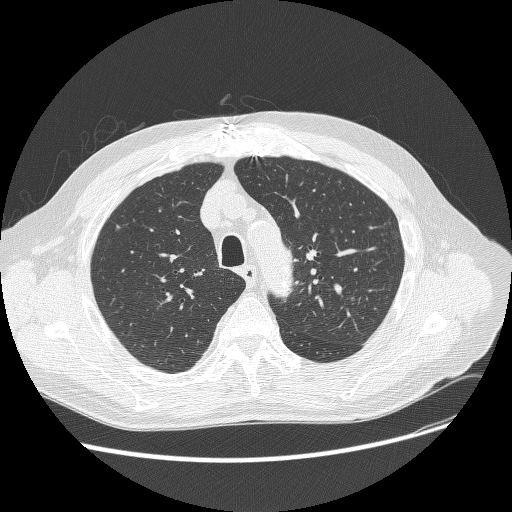
This is axial slice 209 of 268 (slice 1 is the lowest) of a chest CT; the image is 380 mm wide and the slice is 1.25 mm thick. Pulmonary nodule, outlined by three of the four readers. Box on this slice left=329, top=227, right=336, bottom=235, the union of the readers' outlines on this slice; longest diameter on this slice 5.5 mm on average over the three outlines (4.3–6.1 mm). Ratings, by the readers' most common answer with dissent counted, for the whole nodule: texture 1/5 (non-solid) by two of three readers; the rest gave 2/5 (one); margin 1/5 (indistinct) by two of three readers; the rest gave 3/5 (one); sphericity 4/5 by two of three readers; the rest gave 3/5 (ovoid) (one); calcification absent, all three readers agreeing; internal structure soft tissue from all three readers; most readers (two of three) put subtlety at 2/5, others 1/5 (one); most readers (two of three) put malignancy likelihood at 2/5, others 3/5 (one). Scale key (1–5): texture non-solid→solid, margin indistinct→circumscribed, sphericity linear→round, subtlety extremely subtle→obvious, malignancy likelihood highly unlikely→highly suspicious of cancer. Box edges are in pixels from the top-left corner of the image.
Tube voltage 120 kVp; convolution kernel BONE.